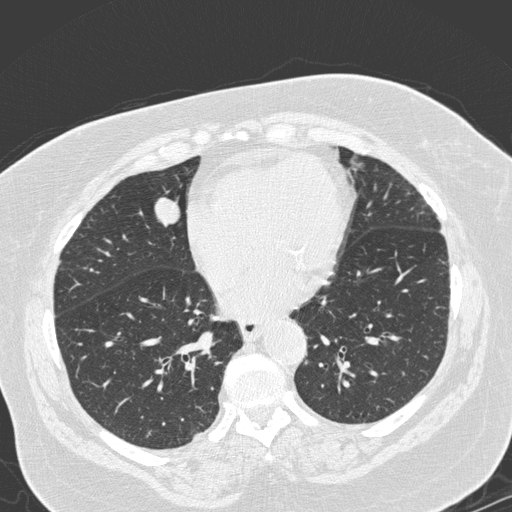
Axial slice 82 of 280 of a chest CT (slice 1 is the lowest), reconstructed with the D kernel at 120 kVp; 1.00 mm slice thickness and 341 mm image width.
Pulmonary nodule, outlined by all four readers. Box on this slice left=152, top=197, right=180, bottom=227, the union of the readers' outlines on this slice; longest diameter on this slice 19.0–22.9 mm across the four outlines. Ratings across the readers, for the whole nodule: texture 5/5 (solid), all four readers agreeing; margin from 4/5 to 5/5 (circumscribed) across the four readers; sphericity from 3/5 (ovoid) to 5/5 (round) across the four readers; calcification absent from all four readers; internal structure soft tissue from all four readers; subtlety 5/5 from all four readers; malignancy likelihood 2–5/5 (the readers disagree). Scale key (1–5): texture non-solid→solid, margin indistinct→circumscribed, sphericity linear→round, subtlety extremely subtle→obvious, malignancy likelihood highly unlikely→highly suspicious of cancer. Box edges are in pixels from the top-left corner of the image.